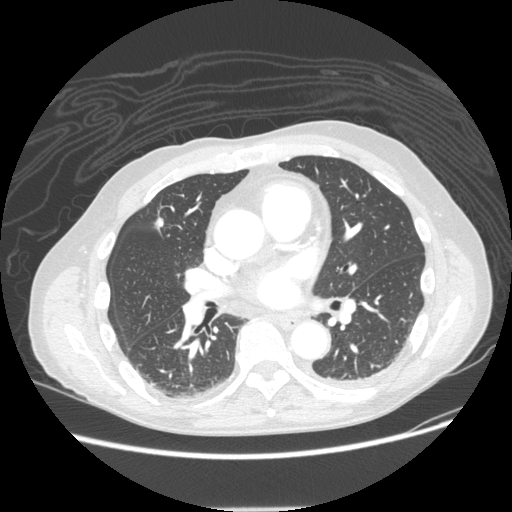
Axial chest CT slice 111 of 232 (counted from the lowest slice); tube voltage 120 kVp, convolution kernel STANDARD; slices 1.25 mm thick, image width 380 mm.
Pulmonary nodule outlined by all four readers; box left=154, top=216, right=165, bottom=230 (the union of the readers' outlines on this slice); median longest diameter on this slice 9.5 mm (readers' outlines 8.5–10.0 mm). Ratings, median across the readers with their spread, for the whole nodule: texture 5/5 (solid) from all four readers; median margin 5/5 (circumscribed) (readers ranged 4/5 to 5/5 (circumscribed)); median sphericity 4.5/5 (readers ranged 4/5 to 5/5 (round)); calcification split among the readers: solid calcification (two), central calcification (two); internal structure soft tissue, all four readers agreeing; subtlety 5/5 at the median of four readers, spread 4–5; malignancy likelihood 1/5 from all four readers. Scale key (1–5): texture non-solid→solid, margin indistinct→circumscribed, sphericity linear→round, subtlety extremely subtle→obvious, malignancy likelihood highly unlikely→highly suspicious of cancer. Box edges are in pixels from the top-left corner of the image.